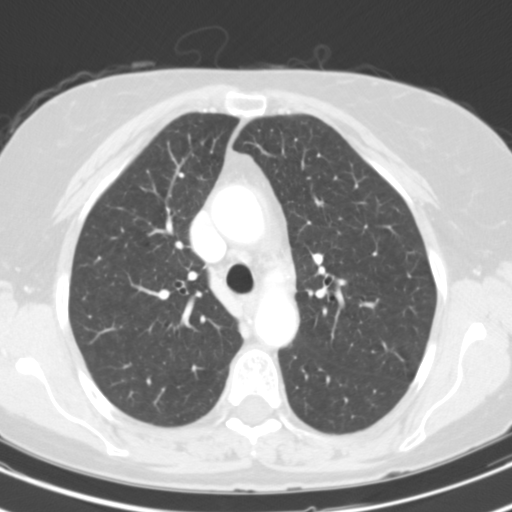
Axial chest CT slice 83 of 115 (counted from the lowest slice); tube voltage 130 kVp, convolution kernel B31s; slices 3.00 mm thick, image width 298 mm.
No nodule 3 mm or larger was outlined here by any reader.